Axial slice 268 of 506 of a chest CT (slice 1 is the lowest), reconstructed with the B30f kernel at 120 kVp; 0.75 mm slice thickness and 358 mm image width.
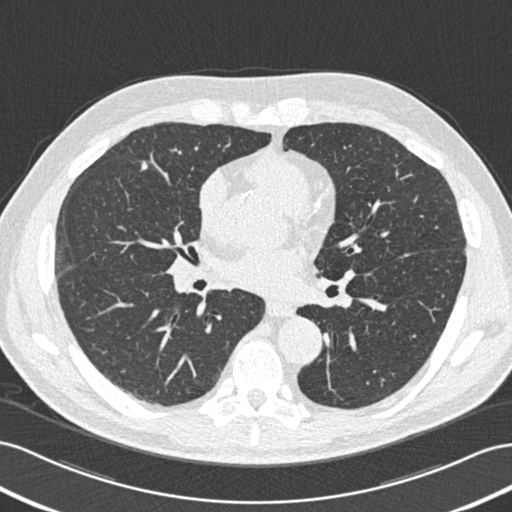
Pulmonary nodule at left=142, top=162, right=147, bottom=169 (box = that reader's outline on this slice), outlined by one of the four readers; longest diameter on this slice 5.3 mm. Ratings by that reader, for the whole nodule: texture 5/5 (solid); margin 4/5; sphericity 4/5; calcification absent; internal structure soft tissue; subtlety 3/5; malignancy likelihood 3/5. Scale key (1–5): texture non-solid→solid, margin indistinct→circumscribed, sphericity linear→round, subtlety extremely subtle→obvious, malignancy likelihood highly unlikely→highly suspicious of cancer. Box edges are in pixels from the top-left corner of the image.